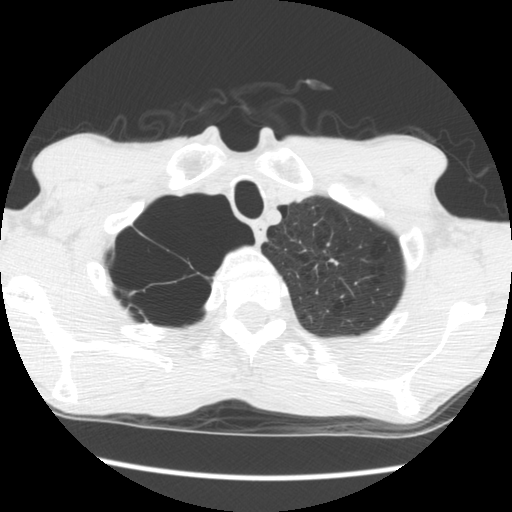
Slice 161/181 of a chest CT, counting up from the lowest; image width 330 mm, slice thickness 2.50 mm. Pulmonary nodule, outlined by all four readers, two of them on this slice. Box on this slice left=328, top=258, right=333, bottom=263, the union of the readers' outlines on this slice; longest diameter on this slice 1.4–4.1 mm across the two outlines. Ratings across the readers, for the whole nodule: texture 5/5 (solid), all four readers agreeing; margin from 3/5 to 5/5 (circumscribed) across the four readers; sphericity from 2/5 to 3/5 (ovoid) across the four readers; calcification absent from all four readers; internal structure soft tissue, all four readers agreeing; subtlety 3–4/5 (the readers disagree); malignancy likelihood 2–4/5 (the readers disagree). Scale key (1–5): texture non-solid→solid, margin indistinct→circumscribed, sphericity linear→round, subtlety extremely subtle→obvious, malignancy likelihood highly unlikely→highly suspicious of cancer. Box edges are in pixels from the top-left corner of the image.
Scan settings: 120 kVp, STANDARD reconstruction kernel.